One axial slice (277 of 458, counting up from the lowest) of a chest CT acquired at 120 kVp with the STANDARD kernel; the image is 300 mm wide and the slice is 1.25 mm thick.
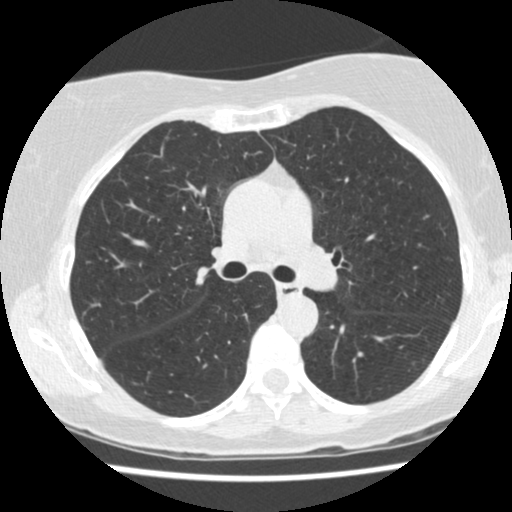
None of the four readers outlined a nodule of 3 mm or more on this slice.